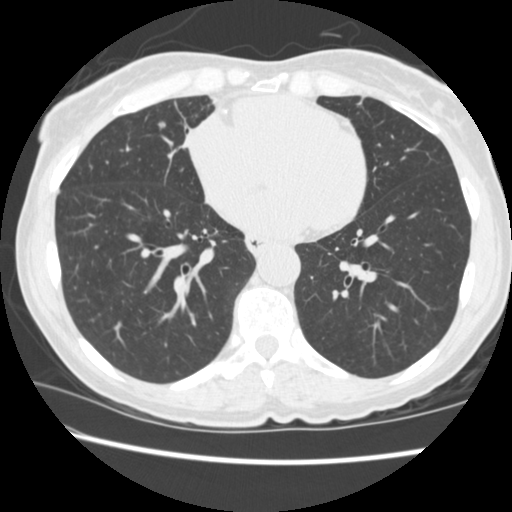
Axial chest CT slice 209 of 519 (counted from the lowest slice); tube voltage 120 kVp, convolution kernel STANDARD; slices 1.25 mm thick, image width 320 mm.
Pulmonary nodule outlined by two of the four readers; box left=158, top=121, right=166, bottom=130 (the union of the readers' outlines on this slice); longest diameter on this slice 5.5 mm on average over the two outlines (4.8–6.2 mm). Ratings, by the readers' most common answer with dissent counted, for the whole nodule: texture 5/5 (solid), both readers agreeing; margin 4/5, both readers agreeing; sphericity 4/5, both readers agreeing; calcification absent from both readers; internal structure soft tissue, both readers agreeing; subtlety split among the readers: 2/5 (one), 3/5 (one); malignancy likelihood split among the readers: 3/5 (one), 4/5 (one). Scale key (1–5): texture non-solid→solid, margin indistinct→circumscribed, sphericity linear→round, subtlety extremely subtle→obvious, malignancy likelihood highly unlikely→highly suspicious of cancer. Box edges are in pixels from the top-left corner of the image.